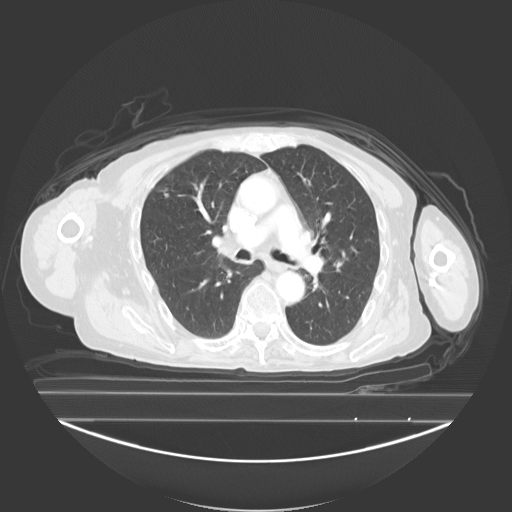
Chest CT, axial plane, 130 kVp, kernel B40s. Slice 156/278 from the bottom of the scan; thickness 3.00 mm; image width 500 mm.
Two pulmonary nodules on this slice, listed from the image's left to its right. (1) Pulmonary nodule, outlined by two of the four readers. Box on this slice left=164, top=194, right=169, bottom=198, the union of the readers' outlines on this slice; longest diameter on this slice 5.0 mm on average over the two outlines (4.4–5.7 mm). Ratings, by the readers' most common answer with dissent counted, for the whole nodule: texture split among the readers: 3/5 (part-solid) (one), 5/5 (solid) (one); margin split among the readers: 3/5 (one), 4/5 (one); sphericity 4/5 from both readers; calcification absent from both readers; internal structure soft tissue from both readers; subtlety split among the readers: 3/5 (one), 4/5 (one); malignancy likelihood split among the readers: 1/5 (one), 3/5 (one). (2) Pulmonary nodule outlined by three of the four readers; box left=334, top=260, right=343, bottom=272 (the union of the readers' outlines on this slice); longest diameter on this slice 9.2 mm on average over the three outlines (7.6–12.4 mm). The readers' prevailing ratings and who disagreed, for the whole nodule: texture 5/5 (solid) by two of three readers; the rest gave 4/5 (one); margin 4/5 from all three readers; most readers (two of three) put sphericity at 5/5 (round), others 4/5 (one); calcification absent from all three readers; internal structure soft tissue, all three readers agreeing; subtlety split among the readers: 3/5 (one), 4/5 (one), 5/5 (one); malignancy likelihood split among the readers: 2/5 (one), 3/5 (one), 4/5 (one). Scale key (1–5): texture non-solid→solid, margin indistinct→circumscribed, sphericity linear→round, subtlety extremely subtle→obvious, malignancy likelihood highly unlikely→highly suspicious of cancer. Box edges are in pixels from the top-left corner of the image.